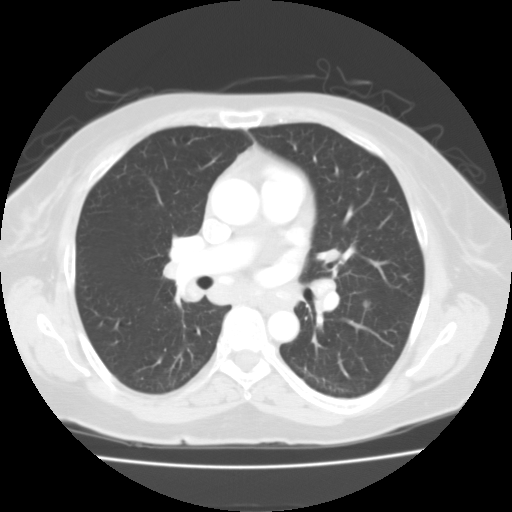
One axial slice (62 of 109, counting up from the lowest) of a chest CT acquired at 135 kVp with the FC01 kernel; the image is 344 mm wide and the slice is 3.00 mm thick.
Pulmonary nodule at left=362, top=300, right=371, bottom=308 (box = the union of the readers' outlines on this slice), outlined by all four readers; median longest diameter on this slice 6.1 mm (readers' outlines 3.6–6.4 mm). Ratings, median across the readers with their spread, for the whole nodule: texture 5/5 (solid), all four readers agreeing; margin 5/5 (circumscribed) at the median of four readers, spread 4/5 to 5/5 (circumscribed); median sphericity 5/5 (round) (readers ranged 3/5 (ovoid) to 5/5 (round)); calcification absent, all four readers agreeing; internal structure soft tissue, all four readers agreeing; median subtlety 3.5/5 (readers ranged 3–5); median malignancy likelihood 3/5 (readers ranged 1–3). Scale key (1–5): texture non-solid→solid, margin indistinct→circumscribed, sphericity linear→round, subtlety extremely subtle→obvious, malignancy likelihood highly unlikely→highly suspicious of cancer. Box edges are in pixels from the top-left corner of the image.